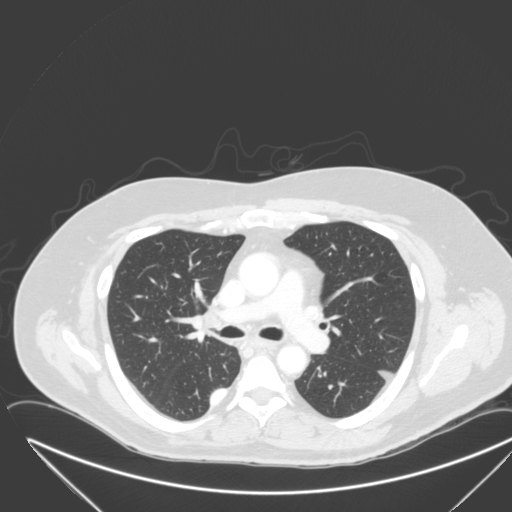
Axial slice 197 of 315 of a chest CT (slice 1 is the lowest), reconstructed with the B kernel at 120 kVp; 2.00 mm slice thickness and 425 mm image width.
Pulmonary nodule, outlined by one of the four readers. Box on this slice left=211, top=389, right=227, bottom=404, that reader's outline on this slice; longest diameter on this slice 18.2 mm. That reader's ratings, for the whole nodule: texture 5/5 (solid); margin 4/5; sphericity 2/5; calcification absent; internal structure soft tissue; subtlety 5/5; malignancy likelihood 4/5. Scale key (1–5): texture non-solid→solid, margin indistinct→circumscribed, sphericity linear→round, subtlety extremely subtle→obvious, malignancy likelihood highly unlikely→highly suspicious of cancer. Box edges are in pixels from the top-left corner of the image.